One axial slice (204 of 383, counting up from the lowest) of a chest CT acquired at 120 kVp with the B45f kernel; the image is 340 mm wide and the slice is 1.00 mm thick.
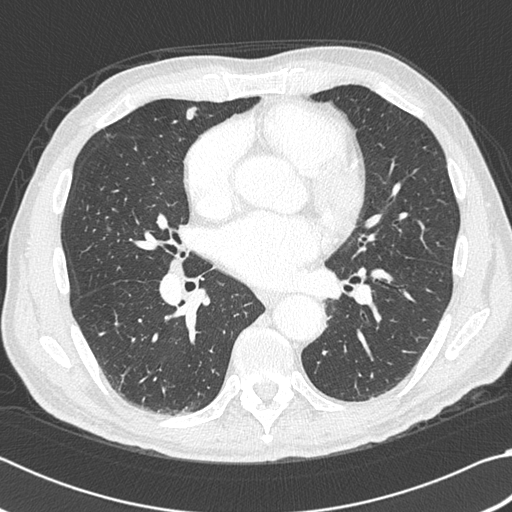
Two pulmonary nodules are outlined on this slice; from the image's left to its right: (1) Pulmonary nodule outlined by all four readers, two of them on this slice; box left=106, top=225, right=112, bottom=232 (the union of the readers' outlines on this slice); median longest diameter on this slice 4.4 mm (readers' outlines 3.8–5.1 mm). Ratings, median across the readers with their spread, for the whole nodule: texture 5/5 (solid) from all four readers; median margin 5/5 (circumscribed) (readers ranged 4/5 to 5/5 (circumscribed)); median sphericity 3/5 (ovoid) (readers ranged 3/5 (ovoid) to 5/5 (round)); calcification: absent (three), solid calcification (one); internal structure soft tissue, all four readers agreeing; subtlety 5/5 at the median of four readers, spread 4–5; malignancy likelihood 3/5 at the median of four readers, spread 1–5. (2) Pulmonary nodule at left=185, top=106, right=197, bottom=120 (box = the union of the readers' outlines on this slice), outlined by all four readers; median longest diameter on this slice 10.1 mm (readers' outlines 9.6–10.9 mm). Ratings, median across the readers with their spread, for the whole nodule: texture 5/5 (solid) from all four readers; margin 5/5 (circumscribed), all four readers agreeing; sphericity 4.5/5 at the median of four readers, spread 3/5 (ovoid) to 5/5 (round); calcification: absent (three), solid calcification (one); internal structure soft tissue, all four readers agreeing; subtlety 4.5/5 at the median of four readers, spread 4–5; median malignancy likelihood 2.5/5 (readers ranged 1–4). Scale key (1–5): texture non-solid→solid, margin indistinct→circumscribed, sphericity linear→round, subtlety extremely subtle→obvious, malignancy likelihood highly unlikely→highly suspicious of cancer. Box edges are in pixels from the top-left corner of the image.